Axial chest CT slice 205 of 350 (counted from the lowest slice); tube voltage 120 kVp, convolution kernel C; slices 1.50 mm thick, image width 371 mm.
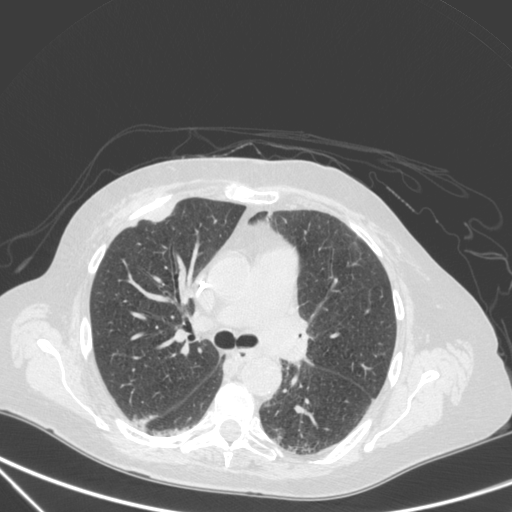
Pulmonary nodule, outlined by one of the four readers. Box on this slice left=148, top=207, right=174, bottom=222, that reader's outline on this slice; longest diameter on this slice 20.7 mm. Ratings by that reader, for the whole nodule: texture 5/5 (solid); margin 4/5; sphericity 2/5; calcification absent; internal structure soft tissue; subtlety 5/5; malignancy likelihood 4/5. Scale key (1–5): texture non-solid→solid, margin indistinct→circumscribed, sphericity linear→round, subtlety extremely subtle→obvious, malignancy likelihood highly unlikely→highly suspicious of cancer. Box edges are in pixels from the top-left corner of the image.